One axial slice (242 of 416, counting up from the lowest) of a chest CT acquired at 120 kVp with the B70f kernel; the image is 370 mm wide and the slice is 2.00 mm thick.
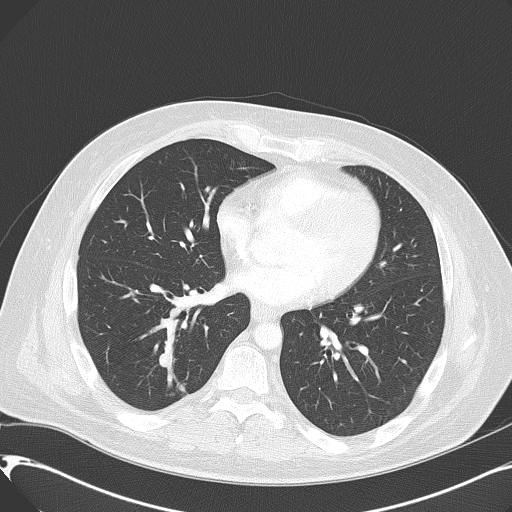
Pulmonary nodule outlined by two of the four readers; box left=159, top=353, right=172, bottom=367 (the union of the readers' outlines on this slice); longest diameter on this slice 10.5–11.0 mm across the two outlines. Ratings across the readers, for the whole nodule: texture 5/5 (solid), both readers agreeing; margin from 4/5 to 5/5 (circumscribed) across the two readers; sphericity 4/5 from both readers; calcification absent, both readers agreeing; internal structure soft tissue, both readers agreeing; subtlety 4–5/5 (the readers disagree); malignancy likelihood from 4/5 to 5/5 across the two readers. Scale key (1–5): texture non-solid→solid, margin indistinct→circumscribed, sphericity linear→round, subtlety extremely subtle→obvious, malignancy likelihood highly unlikely→highly suspicious of cancer. Box edges are in pixels from the top-left corner of the image.